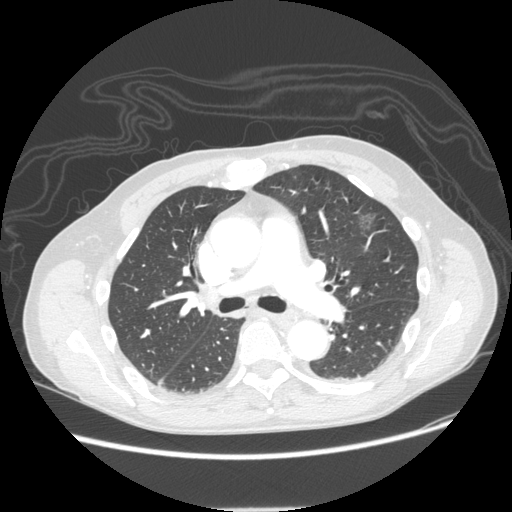
This is axial slice 132 of 232 (slice 1 is the lowest) of a chest CT; the image is 380 mm wide and the slice is 1.25 mm thick. Pulmonary nodule, outlined by one of the four readers. Box on this slice left=358, top=212, right=377, bottom=231, that reader's outline on this slice; longest diameter on this slice 16.9 mm. Ratings by that reader, for the whole nodule: texture 1/5 (non-solid); margin 1/5 (indistinct); sphericity 4/5; calcification absent; internal structure soft tissue; subtlety 2/5; malignancy likelihood 2/5. Scale key (1–5): texture non-solid→solid, margin indistinct→circumscribed, sphericity linear→round, subtlety extremely subtle→obvious, malignancy likelihood highly unlikely→highly suspicious of cancer. Box edges are in pixels from the top-left corner of the image.
Acquired at 120 kVp and reconstructed with the STANDARD kernel.